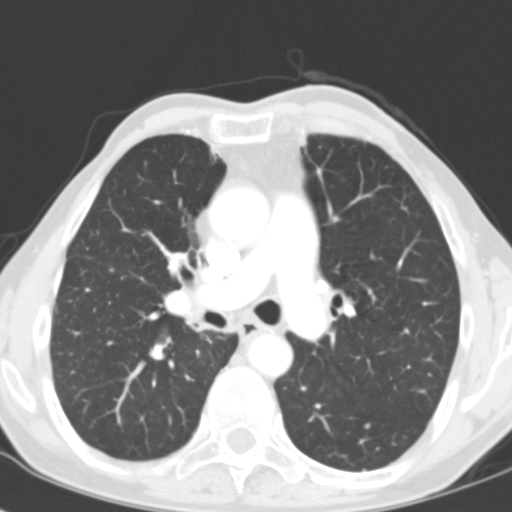
This is axial slice 70 of 116 (slice 1 is the lowest) of a chest CT; the image is 280 mm wide and the slice is 3.00 mm thick. Pulmonary nodule outlined by one of the four readers; box left=364, top=423, right=371, bottom=429 (that reader's outline on this slice); longest diameter on this slice 4.3 mm. That reader's ratings, for the whole nodule: texture 4/5; margin 5/5 (circumscribed); sphericity 5/5 (round); calcification absent; internal structure soft tissue; subtlety 5/5; malignancy likelihood 3/5. Scale key (1–5): texture non-solid→solid, margin indistinct→circumscribed, sphericity linear→round, subtlety extremely subtle→obvious, malignancy likelihood highly unlikely→highly suspicious of cancer. Box edges are in pixels from the top-left corner of the image.
Tube voltage 120 kVp; convolution kernel B31f.